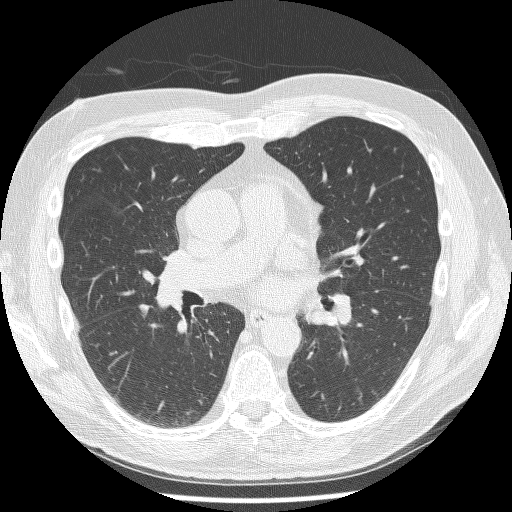
Slice 134/244 of a chest CT, counting up from the lowest; image width 345 mm, slice thickness 1.25 mm. Pulmonary nodule, outlined by all four readers. Box on this slice left=138, top=304, right=153, bottom=318, the union of the readers' outlines on this slice; longest diameter on this slice 8.2 mm on average over the four outlines (6.7–10.1 mm). Ratings, by the readers' most common answer with dissent counted, for the whole nodule: texture 5/5 (solid) by three of four readers; the rest gave 4/5 (one); most readers (three of four) put margin at 5/5 (circumscribed), others 4/5 (one); most readers (three of four) put sphericity at 2/5, others 3/5 (ovoid) (one); calcification absent, all four readers agreeing; internal structure soft tissue, all four readers agreeing; most readers (three of four) put subtlety at 4/5, others 5/5 (one); malignancy likelihood 2/5 by two of four readers; the rest gave 3/5 (one), 4/5 (one). Scale key (1–5): texture non-solid→solid, margin indistinct→circumscribed, sphericity linear→round, subtlety extremely subtle→obvious, malignancy likelihood highly unlikely→highly suspicious of cancer. Box edges are in pixels from the top-left corner of the image.
Acquired at 120 kVp and reconstructed with the BONE kernel.